Axial slice 192 of 350 of a chest CT (slice 1 is the lowest), reconstructed with the C kernel at 120 kVp; 1.50 mm slice thickness and 371 mm image width.
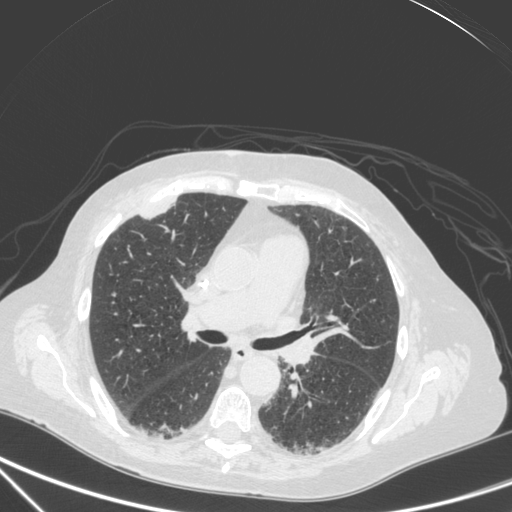
Pulmonary nodule at left=141, top=199, right=176, bottom=219 (box = that reader's outline on this slice), outlined by one of the four readers; longest diameter on this slice 28.2 mm. Ratings by that reader, for the whole nodule: texture 5/5 (solid); margin 4/5; sphericity 2/5; calcification absent; internal structure soft tissue; subtlety 5/5; malignancy likelihood 4/5. Scale key (1–5): texture non-solid→solid, margin indistinct→circumscribed, sphericity linear→round, subtlety extremely subtle→obvious, malignancy likelihood highly unlikely→highly suspicious of cancer. Box edges are in pixels from the top-left corner of the image.